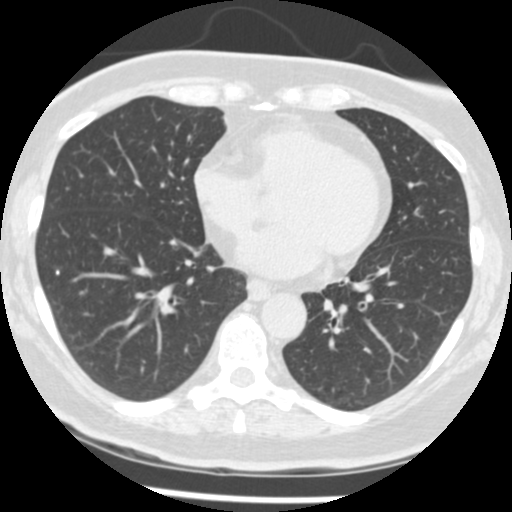
One axial slice (180 of 433, counting up from the lowest) of a chest CT acquired at 120 kVp with the STANDARD kernel; the image is 280 mm wide and the slice is 1.25 mm thick.
Pulmonary nodule, outlined by one of the four readers. Box on this slice left=56, top=270, right=60, bottom=275, that reader's outline on this slice; longest diameter on this slice 3.5 mm. That reader's ratings, for the whole nodule: texture 5/5 (solid); margin 5/5 (circumscribed); sphericity 5/5 (round); calcification solid calcification; internal structure soft tissue; subtlety 5/5; malignancy likelihood 1/5. Scale key (1–5): texture non-solid→solid, margin indistinct→circumscribed, sphericity linear→round, subtlety extremely subtle→obvious, malignancy likelihood highly unlikely→highly suspicious of cancer. Box edges are in pixels from the top-left corner of the image.